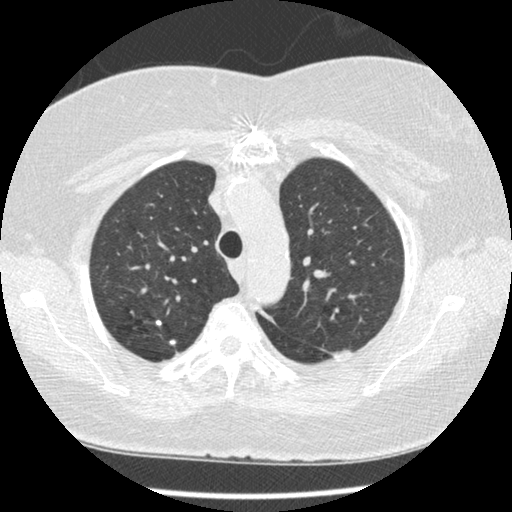
Slice 278/375 of a chest CT, counting up from the lowest; image width 320 mm, slice thickness 1.25 mm. Two pulmonary nodules are outlined on this slice; from the image's left to its right: (1) Pulmonary nodule at left=155, top=320, right=162, bottom=326 (box = the union of the readers' outlines on this slice), outlined by three of the four readers; longest diameter on this slice 4.7 mm on average over the three outlines (4.5–4.9 mm). The readers' prevailing ratings and who disagreed, for the whole nodule: texture 5/5 (solid) from all three readers; margin 5/5 (circumscribed), all three readers agreeing; most readers (two of three) put sphericity at 5/5 (round), others 4/5 (one); calcification solid calcification by two of three readers, absent (one); internal structure soft tissue from all three readers; most readers (two of three) put subtlety at 4/5, others 5/5 (one); malignancy likelihood 1/5 by two of three readers; the rest gave 2/5 (one). (2) Pulmonary nodule, outlined by two of the four readers. Box on this slice left=167, top=338, right=177, bottom=346, the union of the readers' outlines on this slice; longest diameter on this slice 3.2–6.7 mm across the two outlines. The readers' ratings, as ranges where they differ, for the whole nodule: texture 5/5 (solid) from both readers; margin 5/5 (circumscribed), both readers agreeing; sphericity from 3/5 (ovoid) to 4/5 across the two readers; calcification split among the readers: solid calcification (one), absent (one); internal structure soft tissue, both readers agreeing; subtlety from 4/5 to 5/5 across the two readers; malignancy likelihood rated between 1 and 3 out of 5 by the two readers. Scale key (1–5): texture non-solid→solid, margin indistinct→circumscribed, sphericity linear→round, subtlety extremely subtle→obvious, malignancy likelihood highly unlikely→highly suspicious of cancer. Box edges are in pixels from the top-left corner of the image.
Acquired at 120 kVp and reconstructed with the STANDARD kernel.